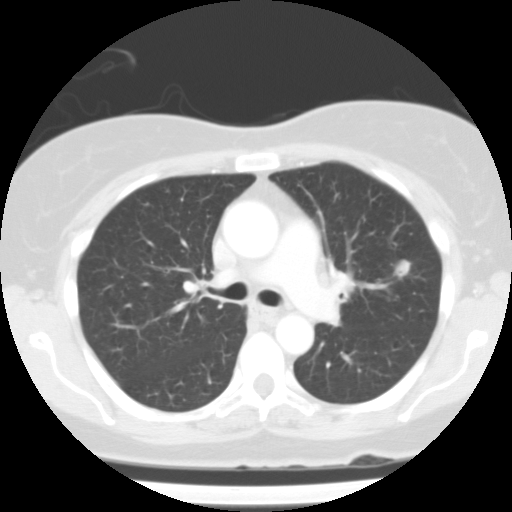
Axial chest CT slice 64 of 98 (counted from the lowest slice); 3.00 mm thick, image width 326 mm. Pulmonary nodule, outlined by all four readers. Box on this slice left=394, top=259, right=411, bottom=278, the union of the readers' outlines on this slice; longest diameter on this slice 11.9 mm on average over the four outlines (10.4–12.7 mm). Ratings, by the readers' most common answer with dissent counted, for the whole nodule: most readers (three of four) put texture at 5/5 (solid), others 4/5 (one); margin 4/5 by two of four readers; the rest gave 2/5 (one), 5/5 (circumscribed) (one); sphericity 5/5 (round) from all four readers; calcification absent from all four readers; internal structure soft tissue, all four readers agreeing; subtlety 5/5 by three of four readers; the rest gave 4/5 (one); malignancy likelihood 3/5 by two of four readers; the rest gave 4/5 (one), 5/5 (one). Scale key (1–5): texture non-solid→solid, margin indistinct→circumscribed, sphericity linear→round, subtlety extremely subtle→obvious, malignancy likelihood highly unlikely→highly suspicious of cancer. Box edges are in pixels from the top-left corner of the image.
Acquired at 135 kVp and reconstructed with the FC01 kernel.